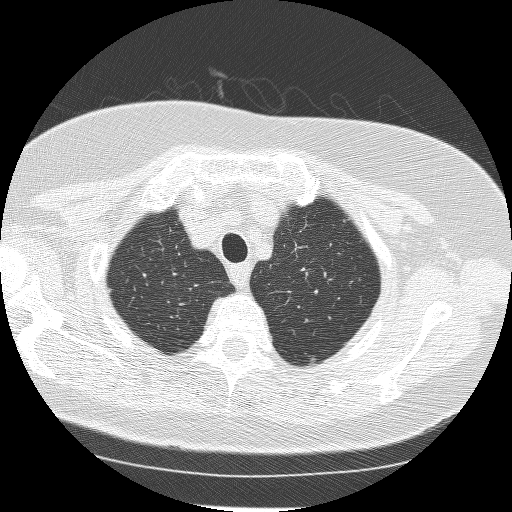
One axial slice (214 of 240, counting up from the lowest) of a chest CT acquired at 120 kVp with the BONE kernel; the image is 309 mm wide and the slice is 1.25 mm thick.
Pulmonary nodule at left=309, top=356, right=317, bottom=363 (box = that reader's outline on this slice), outlined by one of the four readers; longest diameter on this slice 6.0 mm. Ratings by that reader, for the whole nodule: texture 5/5 (solid); margin 5/5 (circumscribed); sphericity 3/5 (ovoid); calcification absent; internal structure soft tissue; subtlety 4/5; malignancy likelihood 3/5. Scale key (1–5): texture non-solid→solid, margin indistinct→circumscribed, sphericity linear→round, subtlety extremely subtle→obvious, malignancy likelihood highly unlikely→highly suspicious of cancer. Box edges are in pixels from the top-left corner of the image.